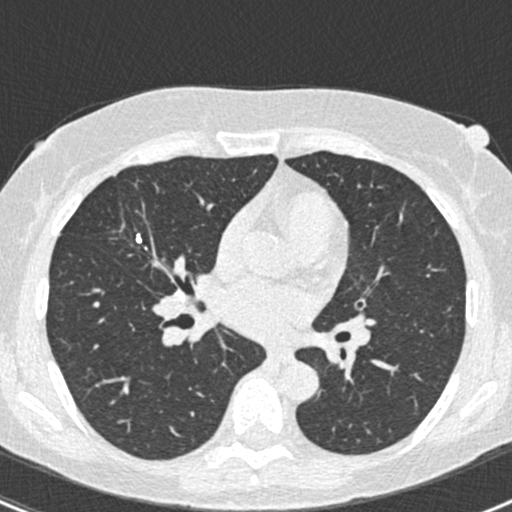
One axial slice (241 of 429, counting up from the lowest) of a chest CT acquired at 120 kVp with the B30f kernel; the image is 300 mm wide and the slice is 0.75 mm thick.
Pulmonary nodule outlined three times (the source holds two more outlines, not used); box left=135, top=232, right=148, bottom=251 (the union of the readers' outlines on this slice); longest diameter on this slice 6.1–11.4 mm across the three outlines. The readers' ratings, as ranges where they differ, for the whole nodule: texture 5/5 (solid), all three readers agreeing; margin 5/5 (circumscribed) from all three readers; sphericity from 2/5 to 5/5 (round) across the three readers; calcification solid calcification from all three readers; internal structure soft tissue from all three readers; subtlety rated between 4 and 5 out of 5 by the three readers; malignancy likelihood 1/5 from all three readers. Scale key (1–5): texture non-solid→solid, margin indistinct→circumscribed, sphericity linear→round, subtlety extremely subtle→obvious, malignancy likelihood highly unlikely→highly suspicious of cancer. Box edges are in pixels from the top-left corner of the image.